Axial chest CT slice 425 of 538 (counted from the lowest slice); tube voltage 120 kVp, convolution kernel B30f; slices 0.75 mm thick, image width 310 mm.
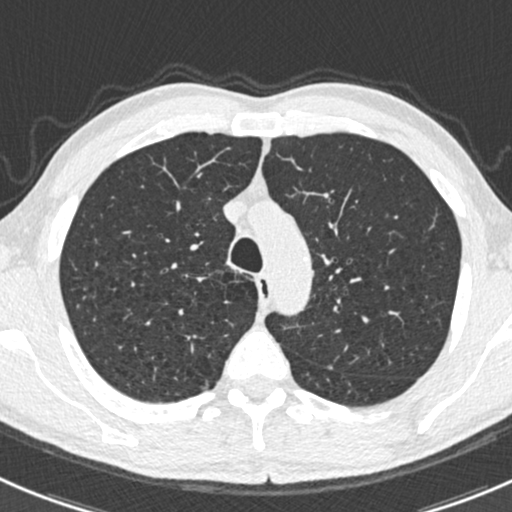
Pulmonary nodule at left=327, top=364, right=334, bottom=371 (box = the union of the readers' outlines on this slice), outlined by all four readers; longest diameter on this slice 1.4–4.6 mm across the four outlines. Ratings across the readers, for the whole nodule: texture 5/5 (solid) from all four readers; margin from 4/5 to 5/5 (circumscribed) across the four readers; sphericity from 4/5 to 5/5 (round) across the four readers; calcification: solid calcification (three), absent (one); internal structure soft tissue, all four readers agreeing; subtlety rated between 2 and 5 out of 5 by the four readers; malignancy likelihood 1/5, all four readers agreeing. Scale key (1–5): texture non-solid→solid, margin indistinct→circumscribed, sphericity linear→round, subtlety extremely subtle→obvious, malignancy likelihood highly unlikely→highly suspicious of cancer. Box edges are in pixels from the top-left corner of the image.